Axial slice 234 of 273 of a chest CT (slice 1 is the lowest), reconstructed with the BONE kernel at 120 kVp; 1.25 mm slice thickness and 360 mm image width.
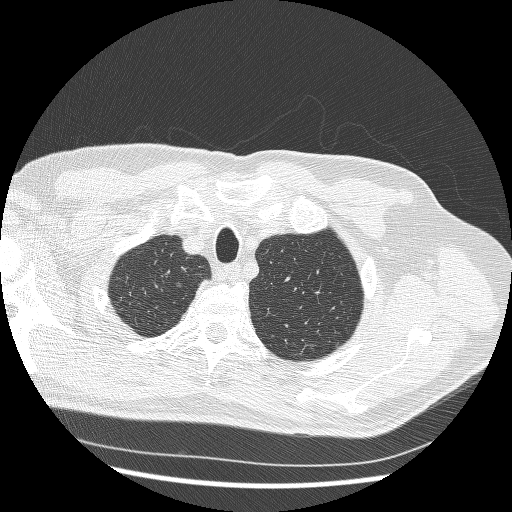
Pulmonary nodule at left=176, top=283, right=181, bottom=288 (box = that reader's outline on this slice), outlined by one of the four readers; longest diameter on this slice 4.5 mm. Ratings by that reader, for the whole nodule: texture 1/5 (non-solid); margin 1/5 (indistinct); sphericity 4/5; calcification absent; internal structure soft tissue; subtlety 1/5; malignancy likelihood 2/5. Scale key (1–5): texture non-solid→solid, margin indistinct→circumscribed, sphericity linear→round, subtlety extremely subtle→obvious, malignancy likelihood highly unlikely→highly suspicious of cancer. Box edges are in pixels from the top-left corner of the image.